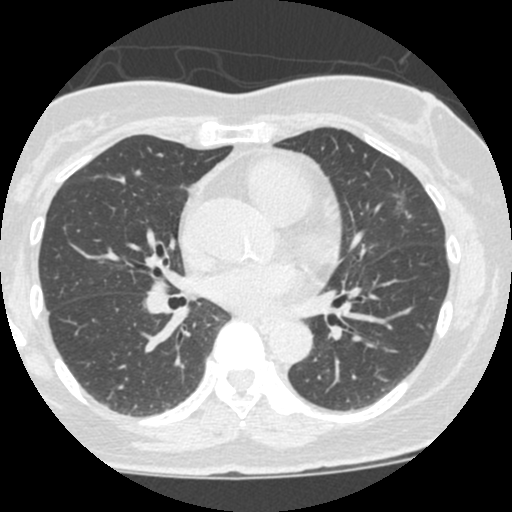
One axial slice (270 of 490, counting up from the lowest) of a chest CT acquired at 120 kVp with the STANDARD kernel; the image is 280 mm wide and the slice is 1.25 mm thick.
Pulmonary nodule, outlined by two of the four readers. Box on this slice left=386, top=184, right=410, bottom=222, the union of the readers' outlines on this slice; the two outlines give a longest diameter on this slice between 15.9 and 22.0 mm. Ratings across the readers, for the whole nodule: texture 1/5 (non-solid), both readers agreeing; margin from 1/5 (indistinct) to 2/5 across the two readers; sphericity from 2/5 to 5/5 (round) across the two readers; calcification absent, both readers agreeing; internal structure soft tissue from both readers; subtlety 1–5/5 (the readers disagree); malignancy likelihood rated between 2 and 3 out of 5 by the two readers. Scale key (1–5): texture non-solid→solid, margin indistinct→circumscribed, sphericity linear→round, subtlety extremely subtle→obvious, malignancy likelihood highly unlikely→highly suspicious of cancer. Box edges are in pixels from the top-left corner of the image.